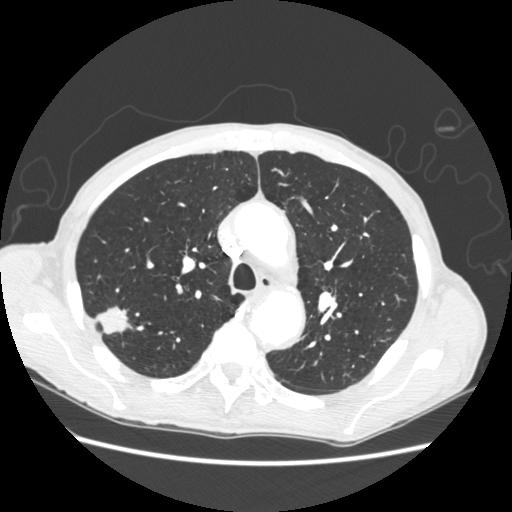
One axial slice (170 of 248, counting up from the lowest) of a chest CT acquired at 120 kVp with the STANDARD kernel; the image is 360 mm wide and the slice is 1.25 mm thick.
Pulmonary nodule outlined by all four readers; box left=96, top=305, right=134, bottom=335 (the union of the readers' outlines on this slice); longest diameter on this slice 25.7 mm on average over the four outlines (23.2–28.5 mm). The readers' prevailing ratings and who disagreed, for the whole nodule: texture 5/5 (solid) from all four readers; margin 5/5 (circumscribed) by two of four readers; the rest gave 2/5 (one), 4/5 (one); most readers (three of four) put sphericity at 3/5 (ovoid), others 4/5 (one); calcification absent, all four readers agreeing; internal structure soft tissue, all four readers agreeing; subtlety 5/5, all four readers agreeing; malignancy likelihood 5/5 by three of four readers; the rest gave 3/5 (one). Scale key (1–5): texture non-solid→solid, margin indistinct→circumscribed, sphericity linear→round, subtlety extremely subtle→obvious, malignancy likelihood highly unlikely→highly suspicious of cancer. Box edges are in pixels from the top-left corner of the image.